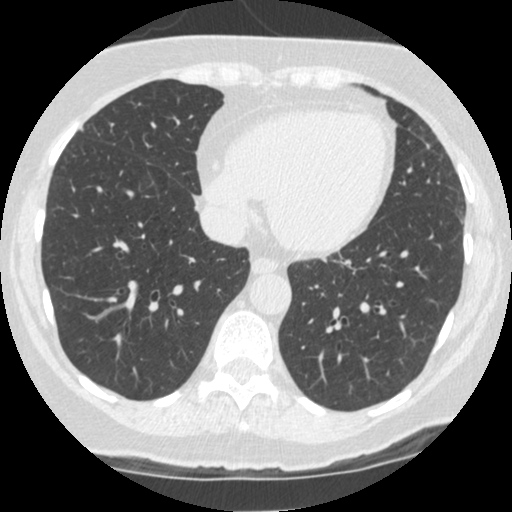
Chest CT, axial plane, 120 kVp, kernel STANDARD. Slice 150/481 from the bottom of the scan; thickness 1.25 mm; image width 300 mm.
Pulmonary nodule, outlined by all four readers, two of them on this slice. Box on this slice left=427, top=144, right=430, bottom=148, the union of the readers' outlines on this slice; longest diameter on this slice 2.1–2.9 mm across the two outlines. Ratings across the readers, for the whole nodule: texture 5/5 (solid) from all four readers; margin from 4/5 to 5/5 (circumscribed) across the four readers; sphericity from 4/5 to 5/5 (round) across the four readers; calcification absent, all four readers agreeing; internal structure soft tissue, all four readers agreeing; subtlety from 4/5 to 5/5 across the four readers; malignancy likelihood from 2/5 to 5/5 across the four readers. Scale key (1–5): texture non-solid→solid, margin indistinct→circumscribed, sphericity linear→round, subtlety extremely subtle→obvious, malignancy likelihood highly unlikely→highly suspicious of cancer. Box edges are in pixels from the top-left corner of the image.